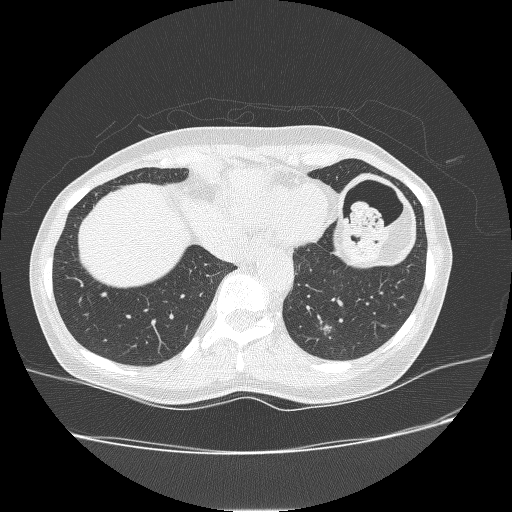
One axial slice (78 of 238, counting up from the lowest) of a chest CT acquired at 120 kVp with the BONE kernel; the image is 360 mm wide and the slice is 1.25 mm thick.
Pulmonary nodule at left=319, top=323, right=333, bottom=336 (box = the union of the readers' outlines on this slice), outlined by two of the four readers; longest diameter on this slice 9.6 mm on average over the two outlines (8.9–10.2 mm). Ratings, by the readers' most common answer with dissent counted, for the whole nodule: texture 1/5 (non-solid), both readers agreeing; margin 1/5 (indistinct), both readers agreeing; sphericity split among the readers: 4/5 (one), 5/5 (round) (one); calcification absent, both readers agreeing; internal structure soft tissue, both readers agreeing; subtlety split among the readers: 2/5 (one), 4/5 (one); malignancy likelihood 3/5 from both readers. Scale key (1–5): texture non-solid→solid, margin indistinct→circumscribed, sphericity linear→round, subtlety extremely subtle→obvious, malignancy likelihood highly unlikely→highly suspicious of cancer. Box edges are in pixels from the top-left corner of the image.